Axial slice 97 of 333 of a chest CT (slice 1 is the lowest), reconstructed with the B70f kernel at 120 kVp; 2.00 mm slice thickness and 397 mm image width.
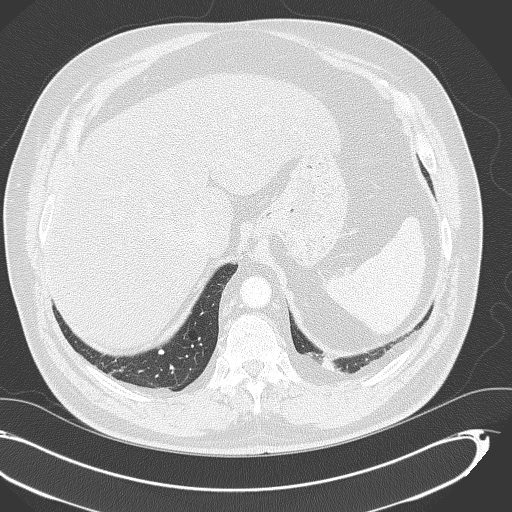
Pulmonary nodule at left=157, top=349, right=165, bottom=355 (box = the union of the readers' outlines on this slice), outlined by all four readers; median longest diameter on this slice 5.6 mm (readers' outlines 4.5–5.6 mm). Ratings, median across the readers with their spread, for the whole nodule: texture 5/5 (solid) from all four readers; margin 5/5 (circumscribed), all four readers agreeing; median sphericity 3.5/5 (readers ranged 3/5 (ovoid) to 4/5); calcification: solid calcification (three), central calcification (one); internal structure soft tissue from all four readers; subtlety 5/5 at the median of four readers, spread 3–5; malignancy likelihood 1/5, all four readers agreeing. Scale key (1–5): texture non-solid→solid, margin indistinct→circumscribed, sphericity linear→round, subtlety extremely subtle→obvious, malignancy likelihood highly unlikely→highly suspicious of cancer. Box edges are in pixels from the top-left corner of the image.